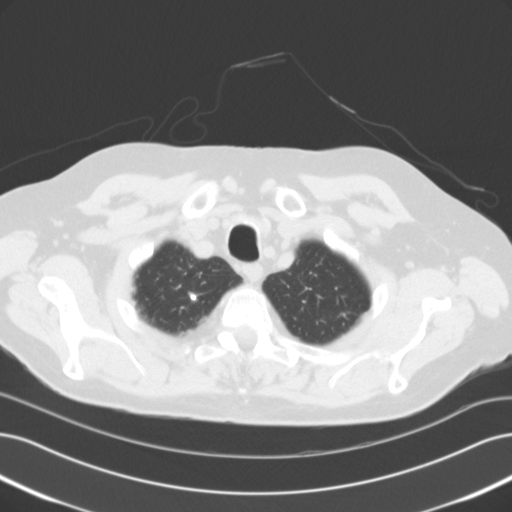
This is axial slice 106 of 118 (slice 1 is the lowest) of a chest CT; the image is 362 mm wide and the slice is 3.00 mm thick. Pulmonary nodule, outlined by three of the four readers. Box on this slice left=189, top=293, right=197, bottom=301, the union of the readers' outlines on this slice; median longest diameter on this slice 5.1 mm (readers' outlines 3.0–7.1 mm). Ratings, median across the readers with their spread, for the whole nodule: median texture 5/5 (solid) (readers ranged 3/5 (part-solid) to 5/5 (solid)); margin 4/5 from all three readers; sphericity 4/5 from all three readers; calcification: central calcification (two), solid calcification (one); internal structure soft tissue from all three readers; subtlety 5/5 at the median of three readers, spread 3–5; malignancy likelihood 1/5, all three readers agreeing. Scale key (1–5): texture non-solid→solid, margin indistinct→circumscribed, sphericity linear→round, subtlety extremely subtle→obvious, malignancy likelihood highly unlikely→highly suspicious of cancer. Box edges are in pixels from the top-left corner of the image.
Scan settings: 120 kVp, B31f reconstruction kernel.